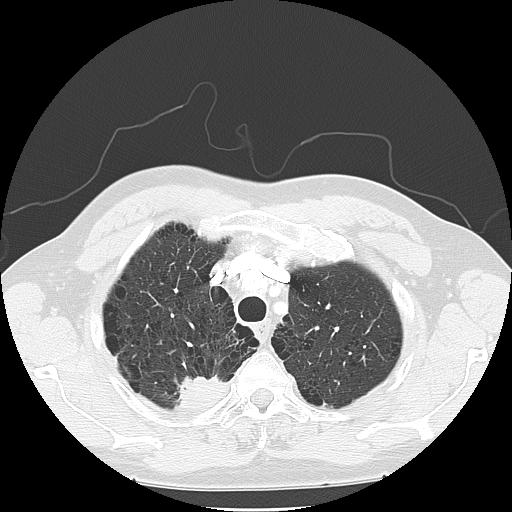
Axial chest CT slice 108 of 133 (counted from the lowest slice); 2.50 mm thick, image width 360 mm. Pulmonary nodule outlined by one of the four readers; box left=176, top=376, right=227, bottom=408 (that reader's outline on this slice); longest diameter on this slice 40.3 mm. Ratings by that reader, for the whole nodule: texture 5/5 (solid); margin 3/5; sphericity 3/5 (ovoid); calcification absent; internal structure soft tissue; subtlety 5/5; malignancy likelihood 2/5. Scale key (1–5): texture non-solid→solid, margin indistinct→circumscribed, sphericity linear→round, subtlety extremely subtle→obvious, malignancy likelihood highly unlikely→highly suspicious of cancer. Box edges are in pixels from the top-left corner of the image.
Acquired at 120 kVp and reconstructed with the LUNG kernel.